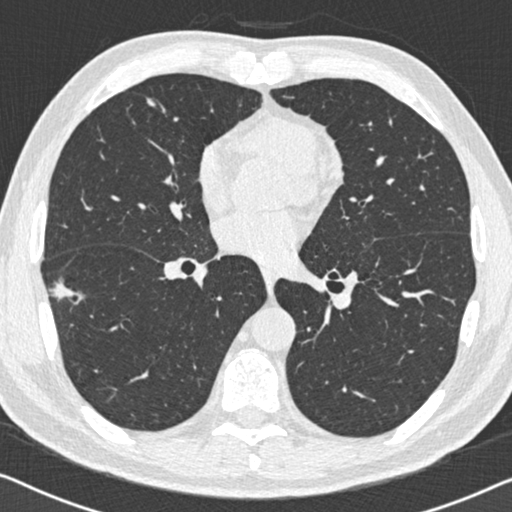
Axial chest CT slice 301 of 558 (counted from the lowest slice); tube voltage 120 kVp, convolution kernel B30f; slices 0.75 mm thick, image width 332 mm.
Two pulmonary nodules are outlined on this slice; from the image's left to its right: (1) Pulmonary nodule, outlined by all four readers. Box on this slice left=48, top=276, right=75, bottom=302, the union of the readers' outlines on this slice; median longest diameter on this slice 16.8 mm (readers' outlines 13.4–17.5 mm). Median ratings and the readers' spread, for the whole nodule: median texture 4.5/5 (readers ranged 3/5 (part-solid) to 5/5 (solid)); margin 3/5 at the median of four readers, spread 1/5 (indistinct) to 4/5; median sphericity 3/5 (ovoid) (readers ranged 2/5 to 4/5); calcification absent, all four readers agreeing; internal structure soft tissue, all four readers agreeing; subtlety 5/5 at the median of four readers, spread 4–5; malignancy likelihood 4/5 at the median of four readers, spread 4–5. (2) Pulmonary nodule outlined by all four readers; box left=146, top=97, right=156, bottom=108 (the union of the readers' outlines on this slice); longest diameter on this slice 7.4 mm on average over the four outlines (6.0–8.5 mm). Ratings, by the readers' most common answer with dissent counted, for the whole nodule: most readers (three of four) put texture at 5/5 (solid), others 4/5 (one); margin 4/5 by three of four readers; the rest gave 5/5 (circumscribed) (one); most readers (three of four) put sphericity at 3/5 (ovoid), others 4/5 (one); calcification absent, all four readers agreeing; internal structure soft tissue from all four readers; subtlety 4/5 by three of four readers; the rest gave 5/5 (one); most readers (three of four) put malignancy likelihood at 3/5, others 4/5 (one). Scale key (1–5): texture non-solid→solid, margin indistinct→circumscribed, sphericity linear→round, subtlety extremely subtle→obvious, malignancy likelihood highly unlikely→highly suspicious of cancer. Box edges are in pixels from the top-left corner of the image.